Chest CT, axial plane, 120 kVp, kernel D. Slice 155/278 from the bottom of the scan; thickness 1.00 mm; image width 416 mm.
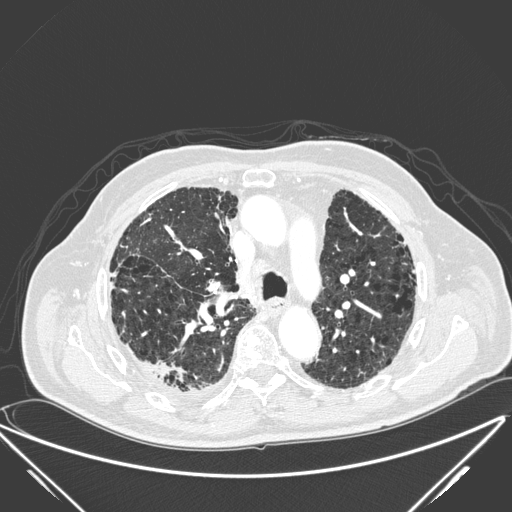
Pulmonary nodule at left=152, top=361, right=185, bottom=382 (box = the union of the readers' outlines on this slice), outlined by all four readers, two of them on this slice; the two outlines give a longest diameter on this slice between 27.6 and 28.0 mm. The readers' ratings, as ranges where they differ, for the whole nodule: texture 5/5 (solid), all four readers agreeing; margin from 1/5 (indistinct) to 5/5 (circumscribed) across the four readers; sphericity from 2/5 to 5/5 (round) across the four readers; calcification absent from all four readers; internal structure soft tissue from all four readers; subtlety 4–5/5 (the readers disagree); malignancy likelihood from 3/5 to 5/5 across the four readers. Scale key (1–5): texture non-solid→solid, margin indistinct→circumscribed, sphericity linear→round, subtlety extremely subtle→obvious, malignancy likelihood highly unlikely→highly suspicious of cancer. Box edges are in pixels from the top-left corner of the image.